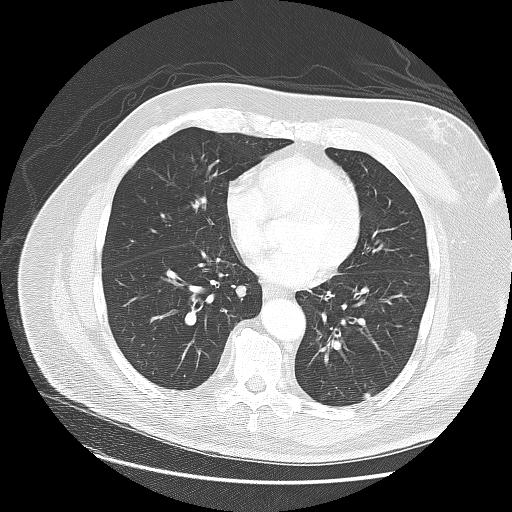
Axial chest CT slice 65 of 140 (counted from the lowest slice); tube voltage 120 kVp, convolution kernel LUNG; slices 2.50 mm thick, image width 400 mm.
Two pulmonary nodules on this slice, listed from the image's left to its right. (1) Pulmonary nodule, outlined by all four readers. Box on this slice left=235, top=285, right=247, bottom=298, the union of the readers' outlines on this slice; longest diameter on this slice 8.5–11.2 mm across the four outlines. The readers' ratings, as ranges where they differ, for the whole nodule: texture from 4/5 to 5/5 (solid) across the four readers; margin 5/5 (circumscribed), all four readers agreeing; sphericity from 4/5 to 5/5 (round) across the four readers; calcification absent from all four readers; internal structure soft tissue, all four readers agreeing; subtlety rated between 3 and 4 out of 5 by the four readers; malignancy likelihood 2–4/5 (the readers disagree). (2) Pulmonary nodule outlined by all four readers; box left=361, top=391, right=372, bottom=403 (the union of the readers' outlines on this slice); longest diameter on this slice 6.6 mm on average over the four outlines (3.3–9.9 mm). The readers' prevailing ratings and who disagreed, for the whole nodule: texture 5/5 (solid) from all four readers; margin 5/5 (circumscribed) from all four readers; sphericity split among the readers: 3/5 (ovoid) (two), 5/5 (round) (two); calcification absent, all four readers agreeing; internal structure soft tissue, all four readers agreeing; subtlety 3/5 by two of four readers; the rest gave 4/5 (one), 5/5 (one); malignancy likelihood 3/5 by two of four readers; the rest gave 2/5 (one), 4/5 (one). Scale key (1–5): texture non-solid→solid, margin indistinct→circumscribed, sphericity linear→round, subtlety extremely subtle→obvious, malignancy likelihood highly unlikely→highly suspicious of cancer. Box edges are in pixels from the top-left corner of the image.